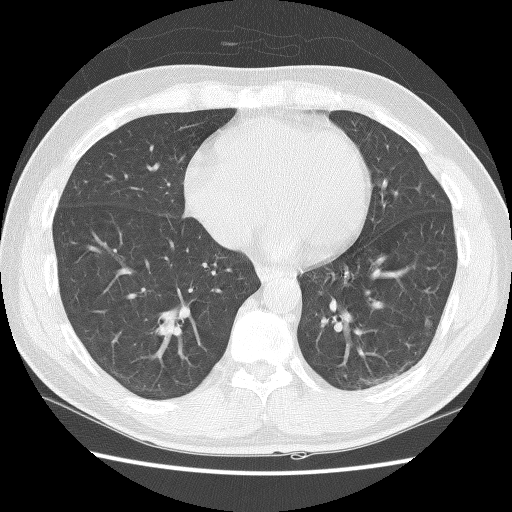
This is axial slice 51 of 127 (slice 1 is the lowest) of a chest CT; the image is 340 mm wide and the slice is 2.50 mm thick. Pulmonary nodule outlined by all four readers, two of them on this slice; box left=424, top=319, right=433, bottom=328 (the union of the readers' outlines on this slice); longest diameter on this slice 6.9 mm on average over the two outlines (6.6–7.2 mm). Ratings, by the readers' most common answer with dissent counted, for the whole nodule: texture split among the readers: 4/5 (two), 5/5 (solid) (two); margin split among the readers: 4/5 (two), 5/5 (circumscribed) (two); sphericity 4/5, all four readers agreeing; calcification absent, all four readers agreeing; internal structure soft tissue from all four readers; most readers (three of four) put subtlety at 5/5, others 4/5 (one); malignancy likelihood 3/5 by three of four readers; the rest gave 4/5 (one). Scale key (1–5): texture non-solid→solid, margin indistinct→circumscribed, sphericity linear→round, subtlety extremely subtle→obvious, malignancy likelihood highly unlikely→highly suspicious of cancer. Box edges are in pixels from the top-left corner of the image.
Scan settings: 140 kVp, BONE reconstruction kernel.